Axial chest CT slice 153 of 240 (counted from the lowest slice); tube voltage 120 kVp, convolution kernel BONE; slices 1.25 mm thick, image width 290 mm.
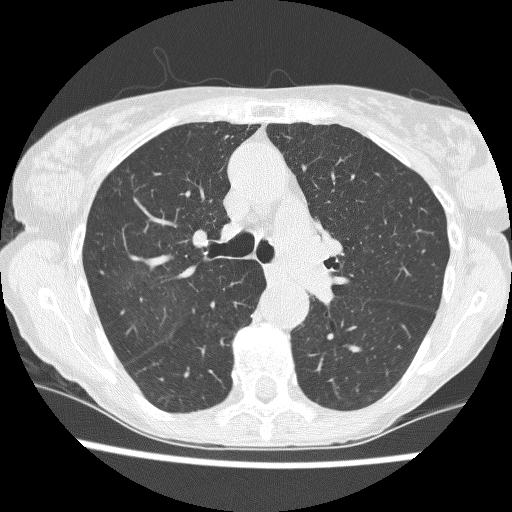
Pulmonary nodule at left=100, top=270, right=104, bottom=274 (box = that reader's outline on this slice), outlined by one of the four readers; longest diameter on this slice 3.2 mm. That reader's ratings, for the whole nodule: texture 5/5 (solid); margin 5/5 (circumscribed); sphericity 4/5; calcification solid calcification; internal structure soft tissue; subtlety 4/5; malignancy likelihood 1/5. Scale key (1–5): texture non-solid→solid, margin indistinct→circumscribed, sphericity linear→round, subtlety extremely subtle→obvious, malignancy likelihood highly unlikely→highly suspicious of cancer. Box edges are in pixels from the top-left corner of the image.